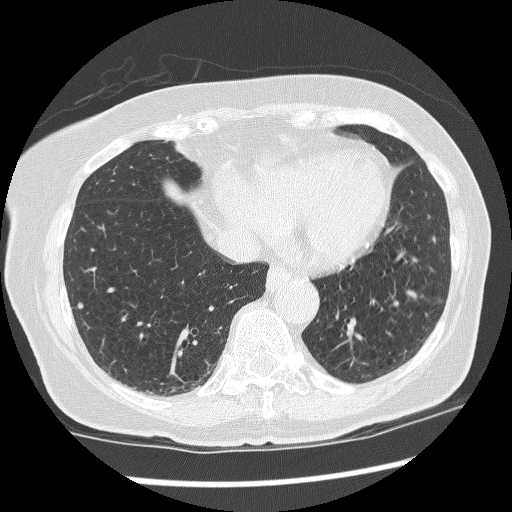
Slice 90/247 of a chest CT, counting up from the lowest; image width 329 mm, slice thickness 1.25 mm. Pulmonary nodule, outlined by all four readers. Box on this slice left=77, top=302, right=83, bottom=309, the union of the readers' outlines on this slice; longest diameter on this slice 4.3–4.9 mm across the four outlines. The readers' ratings, as ranges where they differ, for the whole nodule: texture 5/5 (solid) from all four readers; margin from 4/5 to 5/5 (circumscribed) across the four readers; sphericity from 4/5 to 5/5 (round) across the four readers; calcification absent, all four readers agreeing; internal structure soft tissue, all four readers agreeing; subtlety 2–5/5 (the readers disagree); malignancy likelihood 3/5 from all four readers. Scale key (1–5): texture non-solid→solid, margin indistinct→circumscribed, sphericity linear→round, subtlety extremely subtle→obvious, malignancy likelihood highly unlikely→highly suspicious of cancer. Box edges are in pixels from the top-left corner of the image.
Scan settings: 120 kVp, BONE reconstruction kernel.